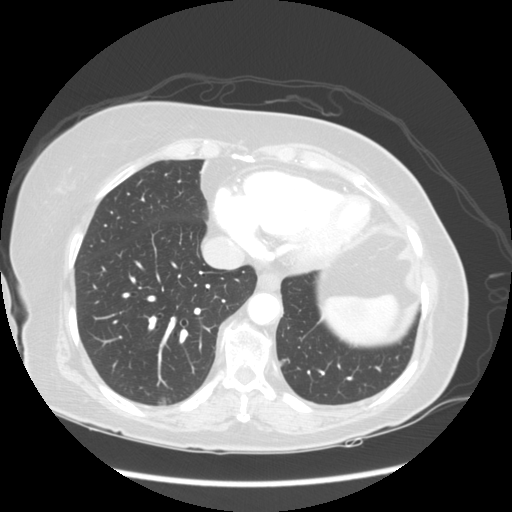
Axial chest CT slice 64 of 141 (counted from the lowest slice); tube voltage 120 kVp, convolution kernel STANDARD; slices 2.50 mm thick, image width 360 mm.
Pulmonary nodule outlined by all four readers, two of them on this slice; box left=156, top=396, right=171, bottom=406 (the union of the readers' outlines on this slice); median longest diameter on this slice 9.6 mm (readers' outlines 8.5–10.7 mm). Ratings, median across the readers with their spread, for the whole nodule: texture 5/5 (solid) from all four readers; median margin 3/5 (readers ranged 2/5 to 4/5); sphericity 4/5 at the median of four readers, spread 3/5 (ovoid) to 5/5 (round); calcification absent, all four readers agreeing; internal structure soft tissue from all four readers; subtlety 5/5 from all four readers; malignancy likelihood 5/5 from all four readers. Scale key (1–5): texture non-solid→solid, margin indistinct→circumscribed, sphericity linear→round, subtlety extremely subtle→obvious, malignancy likelihood highly unlikely→highly suspicious of cancer. Box edges are in pixels from the top-left corner of the image.